Axial slice 241 of 272 of a chest CT (slice 1 is the lowest), reconstructed with the STANDARD kernel at 120 kVp; 1.25 mm slice thickness and 380 mm image width.
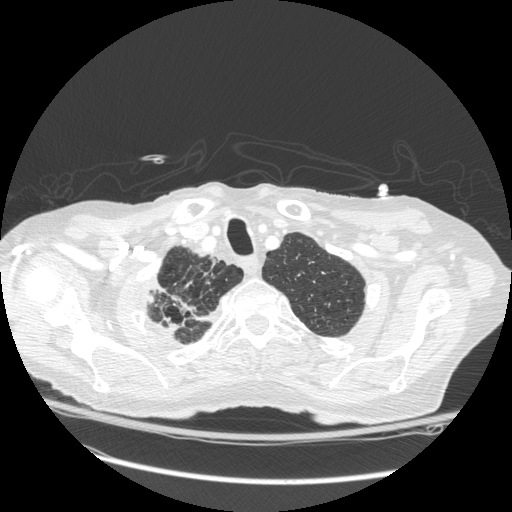
Pulmonary nodule at left=151, top=282, right=223, bottom=334 (box = the one reader's outline on this slice), outlined by all four readers, one of them on this slice; longest diameter on this slice 55.6 mm. The readers' ratings, as ranges where they differ, for the whole nodule: texture 5/5 (solid), all four readers agreeing; margin from 3/5 to 5/5 (circumscribed) across the four readers; sphericity from 3/5 (ovoid) to 4/5 across the four readers; calcification absent from all four readers; internal structure soft tissue, all four readers agreeing; subtlety 5/5 from all four readers; malignancy likelihood from 4/5 to 5/5 across the four readers. Scale key (1–5): texture non-solid→solid, margin indistinct→circumscribed, sphericity linear→round, subtlety extremely subtle→obvious, malignancy likelihood highly unlikely→highly suspicious of cancer. Box edges are in pixels from the top-left corner of the image.